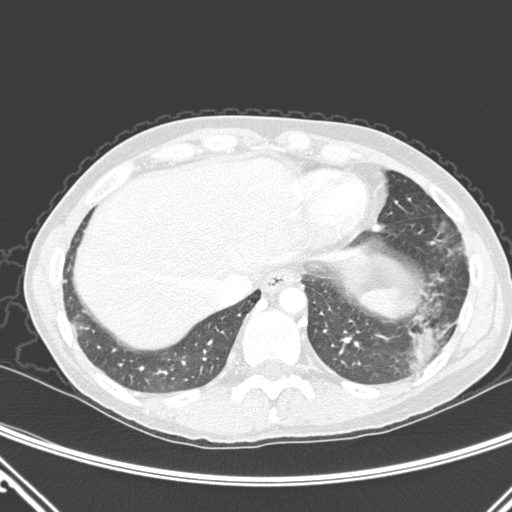
Axial chest CT slice 66 of 290 (counted from the lowest slice); tube voltage 120 kVp, convolution kernel D; slices 1.00 mm thick, image width 339 mm.
Pulmonary nodule, outlined by two of the four readers, one of them on this slice. Box on this slice left=421, top=326, right=432, bottom=345, the one reader's outline on this slice; longest diameter on this slice 13.0 mm. Ratings, median across the readers with their spread, for the whole nodule: texture 5/5 (solid), both readers agreeing; margin 1.5/5 at the median of two readers, spread 1/5 (indistinct) to 2/5; sphericity 3.5/5 at the median of two readers, spread 3/5 (ovoid) to 4/5; calcification absent from both readers; internal structure soft tissue from both readers; subtlety 4/5, both readers agreeing; malignancy likelihood 3.5/5 at the median of two readers, spread 3–4. Scale key (1–5): texture non-solid→solid, margin indistinct→circumscribed, sphericity linear→round, subtlety extremely subtle→obvious, malignancy likelihood highly unlikely→highly suspicious of cancer. Box edges are in pixels from the top-left corner of the image.